Axial chest CT slice 172 of 214 (counted from the lowest slice); tube voltage 120 kVp, convolution kernel STANDARD; slices 1.25 mm thick, image width 360 mm.
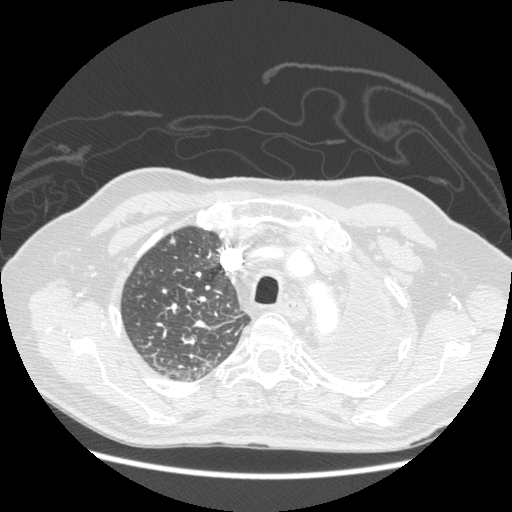
Pulmonary nodule at left=168, top=236, right=176, bottom=245 (box = the union of the readers' outlines on this slice), outlined by two of the four readers; median longest diameter on this slice 6.1 mm (readers' outlines 5.4–6.9 mm). Median ratings and the readers' spread, for the whole nodule: texture 5/5 (solid) from both readers; median margin 4/5 (readers ranged 3/5 to 5/5 (circumscribed)); sphericity 3.5/5 at the median of two readers, spread 3/5 (ovoid) to 4/5; calcification absent from both readers; internal structure soft tissue, both readers agreeing; subtlety 4/5 at the median of two readers, spread 3–5; malignancy likelihood 2/5 at the median of two readers, spread 1–3. Scale key (1–5): texture non-solid→solid, margin indistinct→circumscribed, sphericity linear→round, subtlety extremely subtle→obvious, malignancy likelihood highly unlikely→highly suspicious of cancer. Box edges are in pixels from the top-left corner of the image.